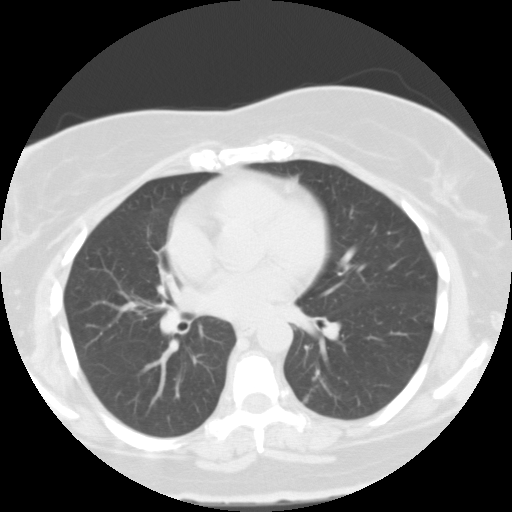
Slice 55/105 of a chest CT, counting up from the lowest; image width 336 mm, slice thickness 3.00 mm. Pulmonary nodule at left=303, top=378, right=315, bottom=403 (box = the union of the readers' outlines on this slice), outlined by all four readers, three of them on this slice; the three outlines give a longest diameter on this slice between 5.9 and 17.7 mm. Ratings across the readers, for the whole nodule: texture from 2/5 to 5/5 (solid) across the four readers; margin from 2/5 to 5/5 (circumscribed) across the four readers; sphericity from 2/5 to 5/5 (round) across the four readers; calcification absent, all four readers agreeing; internal structure soft tissue, all four readers agreeing; subtlety 2–5/5 (the readers disagree); malignancy likelihood 1–3/5 (the readers disagree). Scale key (1–5): texture non-solid→solid, margin indistinct→circumscribed, sphericity linear→round, subtlety extremely subtle→obvious, malignancy likelihood highly unlikely→highly suspicious of cancer. Box edges are in pixels from the top-left corner of the image.
Scan settings: 135 kVp, FC01 reconstruction kernel.